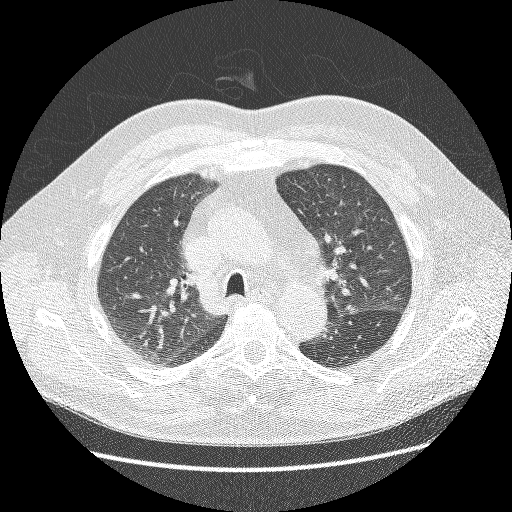
Axial chest CT slice 200 of 267 (counted from the lowest slice); tube voltage 120 kVp, convolution kernel BONE; slices 1.25 mm thick, image width 385 mm.
Pulmonary nodule at left=347, top=305, right=358, bottom=314 (box = that reader's outline on this slice), outlined by one of the four readers; longest diameter on this slice 10.2 mm. Ratings by that reader, for the whole nodule: texture 1/5 (non-solid); margin 2/5; sphericity 5/5 (round); calcification absent; internal structure soft tissue; subtlety 1/5; malignancy likelihood 2/5. Scale key (1–5): texture non-solid→solid, margin indistinct→circumscribed, sphericity linear→round, subtlety extremely subtle→obvious, malignancy likelihood highly unlikely→highly suspicious of cancer. Box edges are in pixels from the top-left corner of the image.